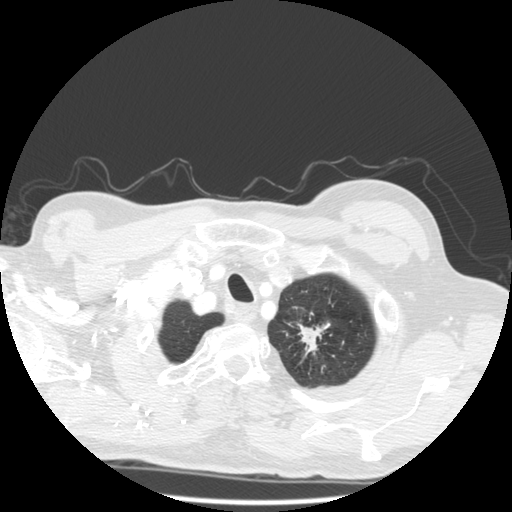
This is axial slice 462 of 501 (slice 1 is the lowest) of a chest CT; the image is 360 mm wide and the slice is 1.25 mm thick. Pulmonary nodule, outlined by three of the four readers. Box on this slice left=297, top=322, right=331, bottom=358, the union of the readers' outlines on this slice; median longest diameter on this slice 27.0 mm (readers' outlines 18.6–31.2 mm). Median ratings and the readers' spread, for the whole nodule: median texture 5/5 (solid) (readers ranged 4/5 to 5/5 (solid)); margin 3/5 at the median of three readers, spread 1/5 (indistinct) to 5/5 (circumscribed); median sphericity 3/5 (ovoid) (readers ranged 2/5 to 5/5 (round)); calcification absent, all three readers agreeing; internal structure soft tissue, all three readers agreeing; subtlety 5/5, all three readers agreeing; median malignancy likelihood 5/5 (readers ranged 4–5). Scale key (1–5): texture non-solid→solid, margin indistinct→circumscribed, sphericity linear→round, subtlety extremely subtle→obvious, malignancy likelihood highly unlikely→highly suspicious of cancer. Box edges are in pixels from the top-left corner of the image.
Acquired at 140 kVp and reconstructed with the STANDARD kernel.